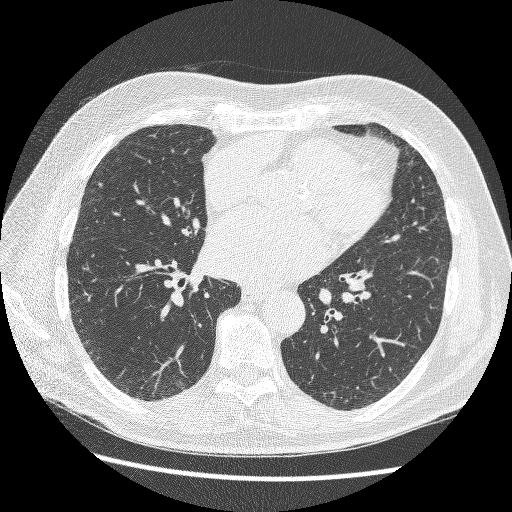
This is axial slice 124 of 264 (slice 1 is the lowest) of a chest CT; the image is 360 mm wide and the slice is 1.25 mm thick. Pulmonary nodule outlined by all four readers, three of them on this slice; box left=97, top=183, right=103, bottom=188 (the union of the readers' outlines on this slice); the three outlines give a longest diameter on this slice between 2.9 and 5.0 mm. Ratings across the readers, for the whole nodule: texture 5/5 (solid), all four readers agreeing; margin 5/5 (circumscribed) from all four readers; sphericity from 4/5 to 5/5 (round) across the four readers; calcification solid calcification, all four readers agreeing; internal structure soft tissue from all four readers; subtlety 2–5/5 (the readers disagree); malignancy likelihood 1/5 from all four readers. Scale key (1–5): texture non-solid→solid, margin indistinct→circumscribed, sphericity linear→round, subtlety extremely subtle→obvious, malignancy likelihood highly unlikely→highly suspicious of cancer. Box edges are in pixels from the top-left corner of the image.
Tube voltage 120 kVp; convolution kernel BONE.